Chest CT, axial plane, 120 kVp, kernel STANDARD. Slice 185/481 from the bottom of the scan; thickness 1.25 mm; image width 380 mm.
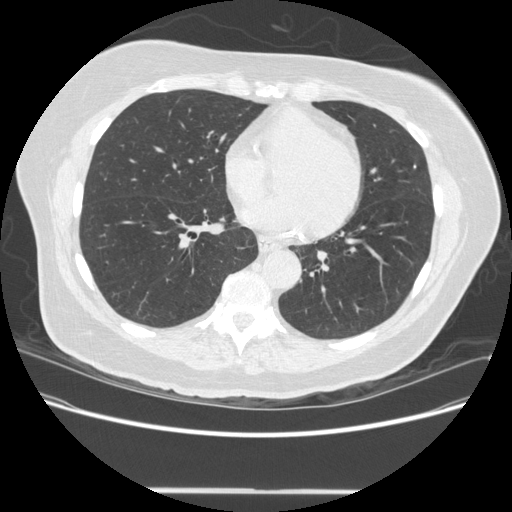
Pulmonary nodule, outlined by two of the four readers. Box on this slice left=413, top=165, right=416, bottom=169, the union of the readers' outlines on this slice; the two outlines give a longest diameter on this slice of 2.7 mm. The readers' ratings, as ranges where they differ, for the whole nodule: texture 5/5 (solid), both readers agreeing; margin from 4/5 to 5/5 (circumscribed) across the two readers; sphericity from 4/5 to 5/5 (round) across the two readers; calcification split among the readers: solid calcification (one), absent (one); internal structure soft tissue from both readers; subtlety rated between 3 and 5 out of 5 by the two readers; malignancy likelihood from 1/5 to 2/5 across the two readers. Scale key (1–5): texture non-solid→solid, margin indistinct→circumscribed, sphericity linear→round, subtlety extremely subtle→obvious, malignancy likelihood highly unlikely→highly suspicious of cancer. Box edges are in pixels from the top-left corner of the image.